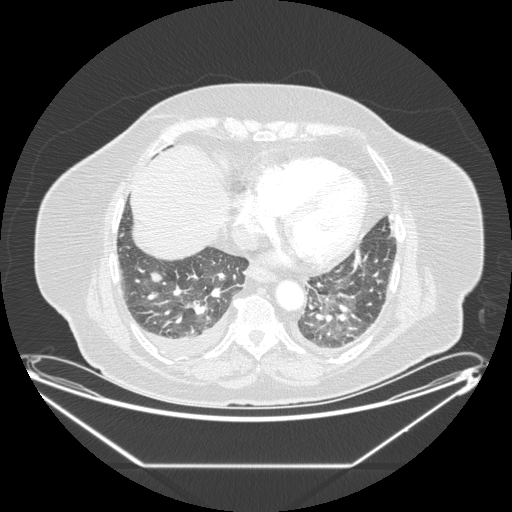
Axial chest CT slice 59 of 206 (counted from the lowest slice); tube voltage 120 kVp, convolution kernel STANDARD; slices 1.25 mm thick, image width 460 mm.
Pulmonary nodule at left=148, top=272, right=162, bottom=282 (box = the union of the readers' outlines on this slice), outlined by all four readers; longest diameter on this slice 10.5–13.7 mm across the four outlines. The readers' ratings, as ranges where they differ, for the whole nodule: texture from 4/5 to 5/5 (solid) across the four readers; margin 4/5 from all four readers; sphericity from 3/5 (ovoid) to 5/5 (round) across the four readers; calcification absent from all four readers; internal structure soft tissue, all four readers agreeing; subtlety 4–5/5 (the readers disagree); malignancy likelihood from 3/5 to 5/5 across the four readers. Scale key (1–5): texture non-solid→solid, margin indistinct→circumscribed, sphericity linear→round, subtlety extremely subtle→obvious, malignancy likelihood highly unlikely→highly suspicious of cancer. Box edges are in pixels from the top-left corner of the image.